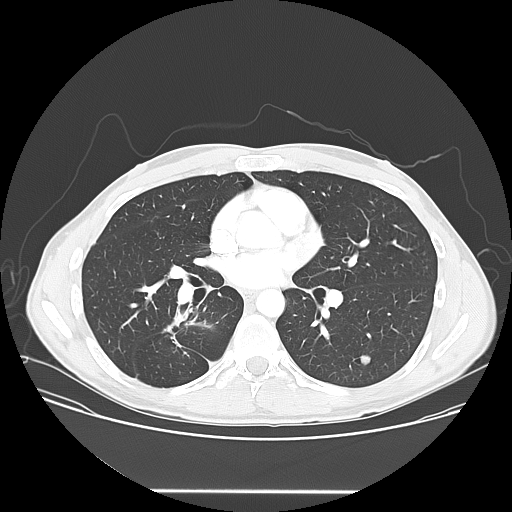
Axial chest CT slice 85 of 150 (counted from the lowest slice); 2.50 mm thick, image width 400 mm. Pulmonary nodule, outlined by all four readers. Box on this slice left=360, top=355, right=371, bottom=366, the union of the readers' outlines on this slice; longest diameter on this slice 8.9 mm on average over the four outlines (8.4–9.4 mm). The readers' prevailing ratings and who disagreed, for the whole nodule: texture 5/5 (solid) from all four readers; margin split among the readers: 4/5 (two), 5/5 (circumscribed) (two); sphericity split among the readers: 4/5 (two), 5/5 (round) (two); calcification absent, all four readers agreeing; internal structure soft tissue, all four readers agreeing; subtlety 4/5 by two of four readers; the rest gave 3/5 (one), 5/5 (one); malignancy likelihood 4/5 by two of four readers; the rest gave 2/5 (one), 3/5 (one). Scale key (1–5): texture non-solid→solid, margin indistinct→circumscribed, sphericity linear→round, subtlety extremely subtle→obvious, malignancy likelihood highly unlikely→highly suspicious of cancer. Box edges are in pixels from the top-left corner of the image.
Acquired at 120 kVp and reconstructed with the LUNG kernel.